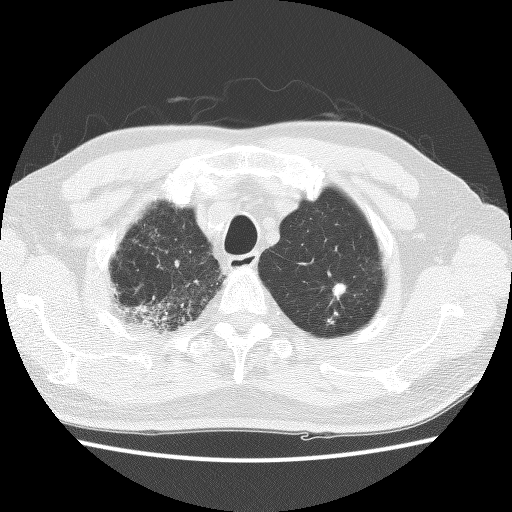
One axial slice (110 of 129, counting up from the lowest) of a chest CT acquired at 140 kVp with the BONE kernel; the image is 330 mm wide and the slice is 2.50 mm thick.
Two pulmonary nodules are outlined on this slice; from the image's left to its right: (1) Pulmonary nodule, outlined by two of the four readers. Box on this slice left=328, top=319, right=333, bottom=323, the union of the readers' outlines on this slice; the two outlines give a longest diameter on this slice between 3.2 and 3.8 mm. The readers' ratings, as ranges where they differ, for the whole nodule: texture 5/5 (solid) from both readers; margin from 2/5 to 4/5 across the two readers; sphericity 4/5 from both readers; calcification split among the readers: central calcification (one), non-central calcification (one); internal structure soft tissue from both readers; subtlety from 3/5 to 4/5 across the two readers; malignancy likelihood 1/5, both readers agreeing. (2) Pulmonary nodule at left=331, top=282, right=347, bottom=298 (box = the union of the readers' outlines on this slice), outlined by all four readers; longest diameter on this slice 9.5 mm on average over the four outlines (7.5–10.8 mm). Ratings, by the readers' most common answer with dissent counted, for the whole nodule: texture split among the readers: 4/5 (two), 5/5 (solid) (two); margin split among the readers: 2/5 (one), 3/5 (one), 4/5 (one), 5/5 (circumscribed) (one); sphericity 4/5 by two of four readers; the rest gave 2/5 (one), 3/5 (ovoid) (one); calcification split among the readers: absent (two), central calcification (two); internal structure soft tissue, all four readers agreeing; subtlety split among the readers: 4/5 (two), 5/5 (two); malignancy likelihood 1/5 by two of four readers; the rest gave 3/5 (one), 5/5 (one). Scale key (1–5): texture non-solid→solid, margin indistinct→circumscribed, sphericity linear→round, subtlety extremely subtle→obvious, malignancy likelihood highly unlikely→highly suspicious of cancer. Box edges are in pixels from the top-left corner of the image.